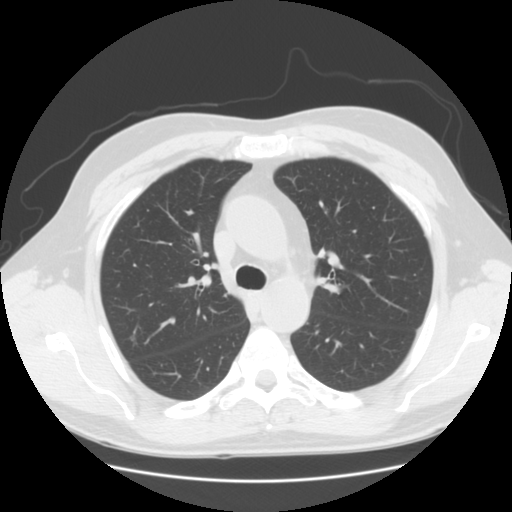
This is axial slice 91 of 133 (slice 1 is the lowest) of a chest CT; the image is 360 mm wide and the slice is 2.50 mm thick. Pulmonary nodule at left=130, top=335, right=137, bottom=346 (box = the union of the readers' outlines on this slice), outlined by all four readers, two of them on this slice; longest diameter on this slice 5.9 mm on average over the two outlines (3.5–8.2 mm). Ratings, by the readers' most common answer with dissent counted, for the whole nodule: texture 5/5 (solid), all four readers agreeing; margin split among the readers: 4/5 (two), 5/5 (circumscribed) (two); most readers (three of four) put sphericity at 3/5 (ovoid), others 5/5 (round) (one); calcification absent, all four readers agreeing; internal structure soft tissue from all four readers; most readers (three of four) put subtlety at 4/5, others 5/5 (one); malignancy likelihood 3/5 by two of four readers; the rest gave 2/5 (one), 4/5 (one). Scale key (1–5): texture non-solid→solid, margin indistinct→circumscribed, sphericity linear→round, subtlety extremely subtle→obvious, malignancy likelihood highly unlikely→highly suspicious of cancer. Box edges are in pixels from the top-left corner of the image.
Tube voltage 120 kVp; convolution kernel STANDARD.